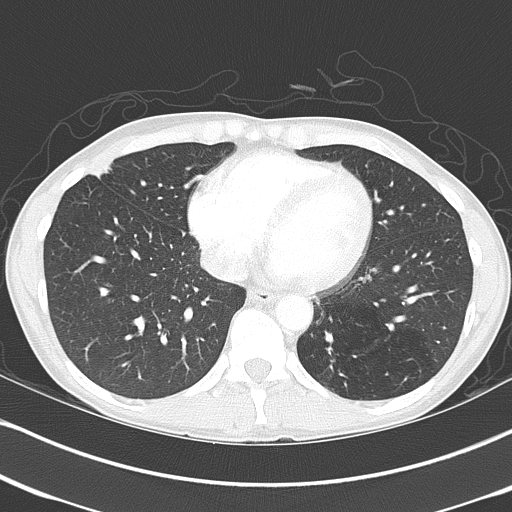
Chest CT, axial plane, 120 kVp, kernel B70f. Slice 157/368 from the bottom of the scan; thickness 2.00 mm; image width 319 mm.
Pulmonary nodule at left=93, top=163, right=110, bottom=176 (box = the one reader's outline on this slice), outlined by all four readers, one of them on this slice; longest diameter on this slice 12.3 mm. The readers' prevailing ratings and who disagreed, for the whole nodule: texture 5/5 (solid) from all four readers; margin 4/5 by two of four readers; the rest gave 2/5 (one), 5/5 (circumscribed) (one); most readers (three of four) put sphericity at 3/5 (ovoid), others 2/5 (one); calcification split among the readers: laminated calcification (one), absent (one), popcorn calcification (one), non-central calcification (one); internal structure soft tissue, all four readers agreeing; subtlety 5/5 from all four readers; malignancy likelihood split among the readers: 1/5 (one), 2/5 (one), 4/5 (one), 5/5 (one). Scale key (1–5): texture non-solid→solid, margin indistinct→circumscribed, sphericity linear→round, subtlety extremely subtle→obvious, malignancy likelihood highly unlikely→highly suspicious of cancer. Box edges are in pixels from the top-left corner of the image.